Chest CT, axial plane, 120 kVp, kernel STANDARD. Slice 330/413 from the bottom of the scan; thickness 1.25 mm; image width 360 mm.
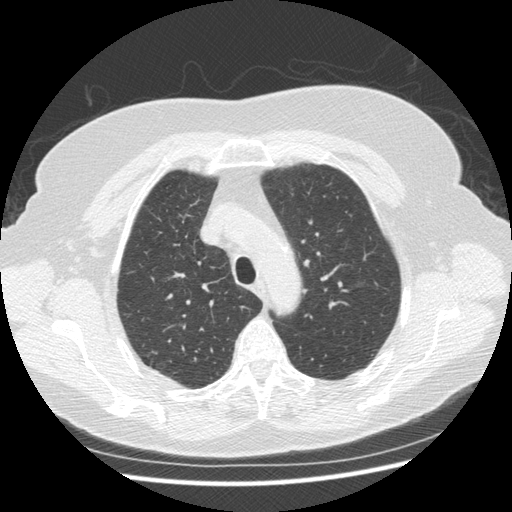
Pulmonary nodule, outlined by two of the four readers. Box on this slice left=356, top=282, right=363, bottom=287, the union of the readers' outlines on this slice; longest diameter on this slice 5.4 mm on average over the two outlines (5.4 mm). The readers' prevailing ratings and who disagreed, for the whole nodule: texture 1/5 (non-solid) from both readers; margin split among the readers: 1/5 (indistinct) (one), 3/5 (one); sphericity split among the readers: 4/5 (one), 5/5 (round) (one); calcification absent, both readers agreeing; internal structure soft tissue, both readers agreeing; subtlety split among the readers: 1/5 (one), 4/5 (one); malignancy likelihood split among the readers: 3/5 (one), 4/5 (one). Scale key (1–5): texture non-solid→solid, margin indistinct→circumscribed, sphericity linear→round, subtlety extremely subtle→obvious, malignancy likelihood highly unlikely→highly suspicious of cancer. Box edges are in pixels from the top-left corner of the image.